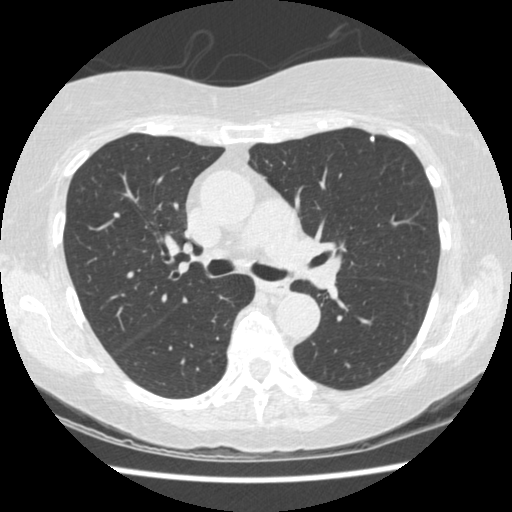
One axial slice (262 of 458, counting up from the lowest) of a chest CT acquired at 120 kVp with the STANDARD kernel; the image is 320 mm wide and the slice is 1.25 mm thick.
Pulmonary nodule at left=369, top=136, right=375, bottom=141 (box = the union of the readers' outlines on this slice), outlined by two of the four readers; median longest diameter on this slice 3.9 mm (readers' outlines 3.6–4.2 mm). Ratings, median across the readers with their spread, for the whole nodule: texture 5/5 (solid), both readers agreeing; margin 5/5 (circumscribed), both readers agreeing; sphericity 4.5/5 at the median of two readers, spread 4/5 to 5/5 (round); calcification solid calcification from both readers; internal structure soft tissue from both readers; subtlety 4.5/5 at the median of two readers, spread 4–5; malignancy likelihood 1/5, both readers agreeing. Scale key (1–5): texture non-solid→solid, margin indistinct→circumscribed, sphericity linear→round, subtlety extremely subtle→obvious, malignancy likelihood highly unlikely→highly suspicious of cancer. Box edges are in pixels from the top-left corner of the image.